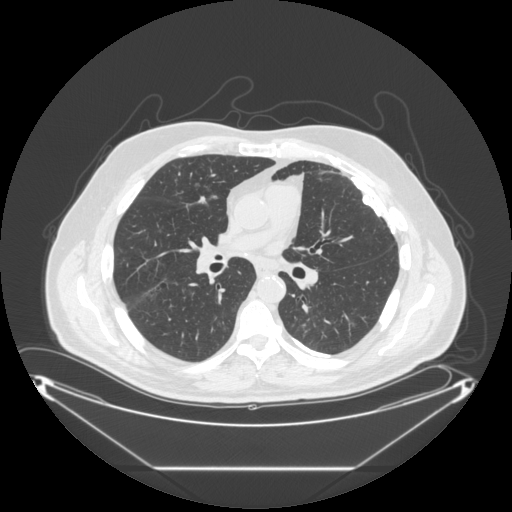
Chest CT, axial plane, 120 kVp, kernel STANDARD. Slice 160/297 from the bottom of the scan; thickness 1.25 mm; image width 486 mm.
Pulmonary nodule, outlined by two of the four readers, one of them on this slice. Box on this slice left=351, top=322, right=355, bottom=328, the one reader's outline on this slice; longest diameter on this slice 6.4 mm. Median ratings and the readers' spread, for the whole nodule: texture 3/5 (part-solid) at the median of two readers, spread 1/5 (non-solid) to 5/5 (solid); margin 3.5/5 at the median of two readers, spread 2/5 to 5/5 (circumscribed); sphericity 4.5/5 at the median of two readers, spread 4/5 to 5/5 (round); calcification absent from both readers; internal structure soft tissue from both readers; subtlety 2.5/5 at the median of two readers, spread 1–4; malignancy likelihood 2/5, both readers agreeing. Scale key (1–5): texture non-solid→solid, margin indistinct→circumscribed, sphericity linear→round, subtlety extremely subtle→obvious, malignancy likelihood highly unlikely→highly suspicious of cancer. Box edges are in pixels from the top-left corner of the image.